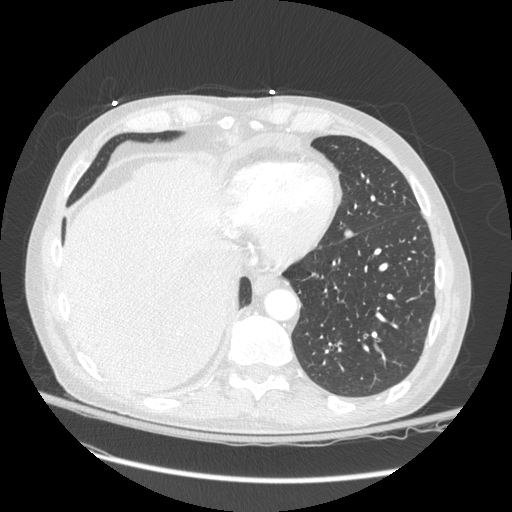
Axial chest CT slice 87 of 272 (counted from the lowest slice); tube voltage 120 kVp, convolution kernel STANDARD; slices 1.25 mm thick, image width 380 mm.
Pulmonary nodule, outlined by all four readers. Box on this slice left=344, top=229, right=355, bottom=239, the union of the readers' outlines on this slice; median longest diameter on this slice 7.2 mm (readers' outlines 6.4–8.5 mm). Median ratings and the readers' spread, for the whole nodule: texture 5/5 (solid) from all four readers; margin 5/5 (circumscribed) from all four readers; median sphericity 3/5 (ovoid) (readers ranged 3/5 (ovoid) to 5/5 (round)); calcification absent, all four readers agreeing; internal structure soft tissue from all four readers; subtlety 3/5 from all four readers; malignancy likelihood 2/5 at the median of four readers, spread 1–3. Scale key (1–5): texture non-solid→solid, margin indistinct→circumscribed, sphericity linear→round, subtlety extremely subtle→obvious, malignancy likelihood highly unlikely→highly suspicious of cancer. Box edges are in pixels from the top-left corner of the image.